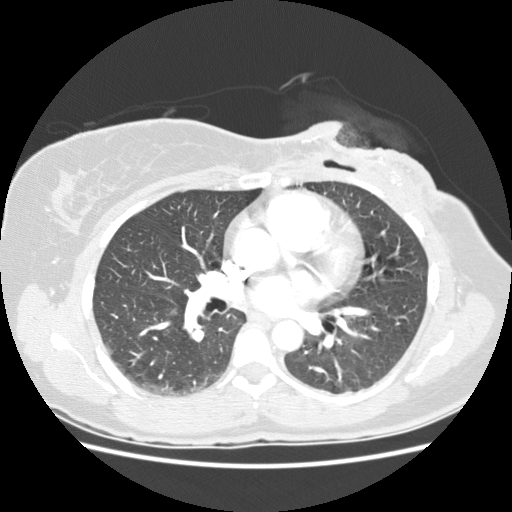
Axial chest CT slice 90 of 178 (counted from the lowest slice); 1.25 mm thick, image width 360 mm. No nodule 3 mm or larger was outlined here by any reader.
Tube voltage 120 kVp; convolution kernel STANDARD.